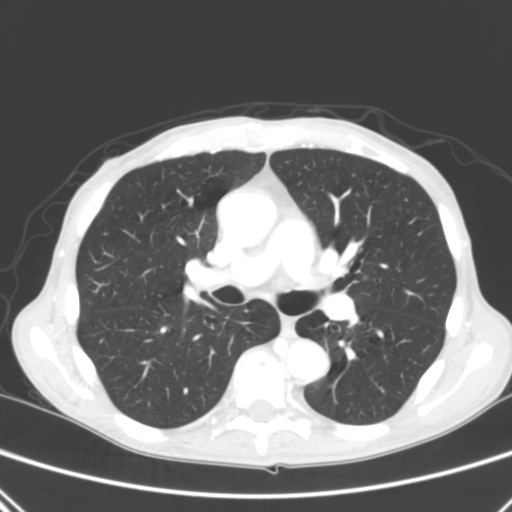
One axial slice (168 of 290, counting up from the lowest) of a chest CT acquired at 120 kVp with the B kernel; the image is 327 mm wide and the slice is 2.00 mm thick.
Pulmonary nodule outlined by one of the four readers; box left=356, top=193, right=360, bottom=197 (that reader's outline on this slice); longest diameter on this slice 2.9 mm. Ratings by that reader, for the whole nodule: texture 5/5 (solid); margin 5/5 (circumscribed); sphericity 4/5; calcification absent; internal structure soft tissue; subtlety 5/5; malignancy likelihood 3/5. Scale key (1–5): texture non-solid→solid, margin indistinct→circumscribed, sphericity linear→round, subtlety extremely subtle→obvious, malignancy likelihood highly unlikely→highly suspicious of cancer. Box edges are in pixels from the top-left corner of the image.